Chest CT, axial plane, 120 kVp, kernel STANDARD. Slice 192/538 from the bottom of the scan; thickness 1.25 mm; image width 380 mm.
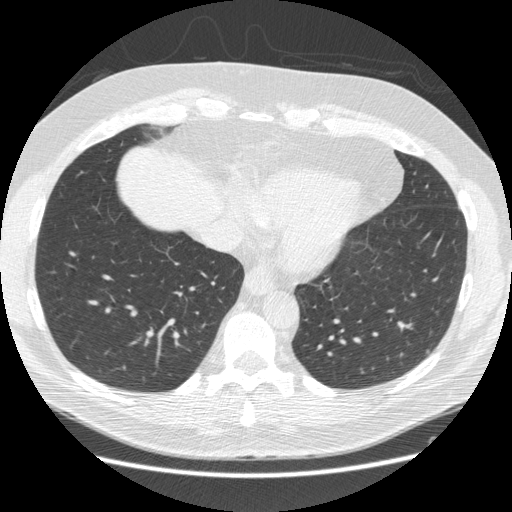
Pulmonary nodule at left=426, top=350, right=429, bottom=354 (box = the union of the readers' outlines on this slice), outlined by three of the four readers, two of them on this slice; median longest diameter on this slice 3.5 mm (readers' outlines 3.3–3.7 mm). Ratings, median across the readers with their spread, for the whole nodule: texture 5/5 (solid) at the median of three readers, spread 4/5 to 5/5 (solid); median margin 4/5 (readers ranged 1/5 (indistinct) to 5/5 (circumscribed)); sphericity 4/5 at the median of three readers, spread 3/5 (ovoid) to 5/5 (round); calcification absent from all three readers; internal structure soft tissue, all three readers agreeing; median subtlety 3/5 (readers ranged 2–5); median malignancy likelihood 3/5 (readers ranged 2–4). Scale key (1–5): texture non-solid→solid, margin indistinct→circumscribed, sphericity linear→round, subtlety extremely subtle→obvious, malignancy likelihood highly unlikely→highly suspicious of cancer. Box edges are in pixels from the top-left corner of the image.